One axial slice (174 of 245, counting up from the lowest) of a chest CT acquired at 120 kVp with the STANDARD kernel; the image is 423 mm wide and the slice is 1.25 mm thick.
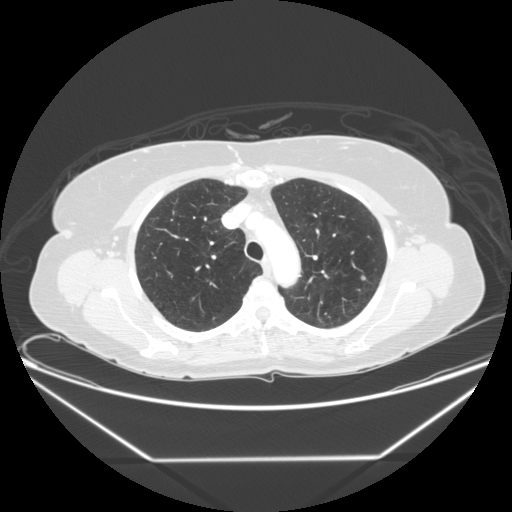
Pulmonary nodule at left=360, top=274, right=366, bottom=281 (box = the union of the readers' outlines on this slice), outlined by three of the four readers; longest diameter on this slice 5.3–6.3 mm across the three outlines. Ratings across the readers, for the whole nodule: texture 5/5 (solid) from all three readers; margin from 4/5 to 5/5 (circumscribed) across the three readers; sphericity from 3/5 (ovoid) to 5/5 (round) across the three readers; calcification absent, all three readers agreeing; internal structure soft tissue from all three readers; subtlety from 1/5 to 3/5 across the three readers; malignancy likelihood 2–3/5 (the readers disagree). Scale key (1–5): texture non-solid→solid, margin indistinct→circumscribed, sphericity linear→round, subtlety extremely subtle→obvious, malignancy likelihood highly unlikely→highly suspicious of cancer. Box edges are in pixels from the top-left corner of the image.